Chest CT, axial plane, 120 kVp, kernel B70f. Slice 214/368 from the bottom of the scan; thickness 2.00 mm; image width 319 mm.
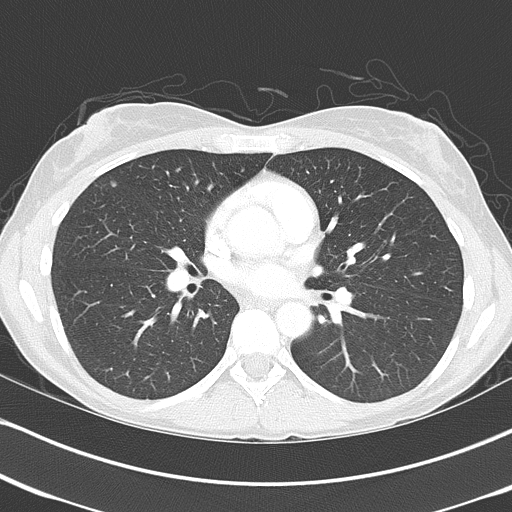
Pulmonary nodule at left=110, top=180, right=117, bottom=187 (box = the union of the readers' outlines on this slice), outlined by all four readers; longest diameter on this slice 4.5–4.9 mm across the four outlines. Ratings across the readers, for the whole nodule: texture from 3/5 (part-solid) to 5/5 (solid) across the four readers; margin from 2/5 to 4/5 across the four readers; sphericity 3/5 (ovoid), all four readers agreeing; calcification absent, all four readers agreeing; internal structure soft tissue from all four readers; subtlety from 3/5 to 5/5 across the four readers; malignancy likelihood from 2/5 to 3/5 across the four readers. Scale key (1–5): texture non-solid→solid, margin indistinct→circumscribed, sphericity linear→round, subtlety extremely subtle→obvious, malignancy likelihood highly unlikely→highly suspicious of cancer. Box edges are in pixels from the top-left corner of the image.